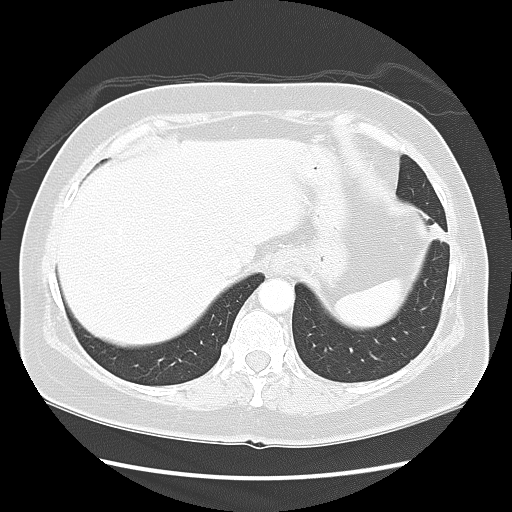
Axial slice 38 of 133 of a chest CT (slice 1 is the lowest), reconstructed with the LUNG kernel at 120 kVp; 2.50 mm slice thickness and 360 mm image width.
Pulmonary nodule outlined by all four readers; box left=428, top=222, right=449, bottom=243 (the union of the readers' outlines on this slice); longest diameter on this slice 13.9–18.0 mm across the four outlines. The readers' ratings, as ranges where they differ, for the whole nodule: texture from 4/5 to 5/5 (solid) across the four readers; margin from 4/5 to 5/5 (circumscribed) across the four readers; sphericity from 3/5 (ovoid) to 5/5 (round) across the four readers; calcification absent, all four readers agreeing; internal structure soft tissue from all four readers; subtlety 4–5/5 (the readers disagree); malignancy likelihood from 4/5 to 5/5 across the four readers. Scale key (1–5): texture non-solid→solid, margin indistinct→circumscribed, sphericity linear→round, subtlety extremely subtle→obvious, malignancy likelihood highly unlikely→highly suspicious of cancer. Box edges are in pixels from the top-left corner of the image.